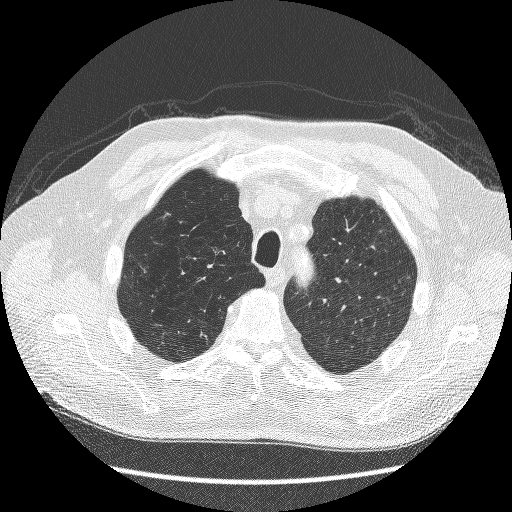
One axial slice (191 of 241, counting up from the lowest) of a chest CT acquired at 120 kVp with the BONE kernel; the image is 360 mm wide and the slice is 1.25 mm thick.
Pulmonary nodule outlined by one of the four readers; box left=163, top=212, right=171, bottom=218 (that reader's outline on this slice); longest diameter on this slice 6.3 mm. Ratings by that reader, for the whole nodule: texture 5/5 (solid); margin 3/5; sphericity 2/5; calcification absent; internal structure soft tissue; subtlety 2/5; malignancy likelihood 1/5. Scale key (1–5): texture non-solid→solid, margin indistinct→circumscribed, sphericity linear→round, subtlety extremely subtle→obvious, malignancy likelihood highly unlikely→highly suspicious of cancer. Box edges are in pixels from the top-left corner of the image.